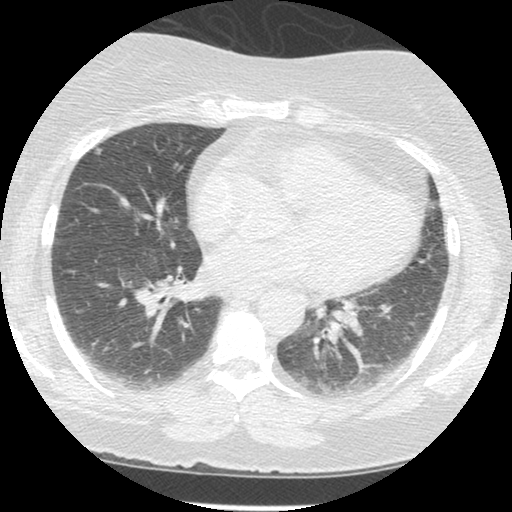
Axial chest CT slice 148 of 381 (counted from the lowest slice); tube voltage 120 kVp, convolution kernel STANDARD; slices 1.25 mm thick, image width 320 mm.
Pulmonary nodule at left=93, top=148, right=102, bottom=155 (box = the union of the readers' outlines on this slice), outlined by three of the four readers; longest diameter on this slice 5.5 mm on average over the three outlines (4.8–6.2 mm). Ratings, by the readers' most common answer with dissent counted, for the whole nodule: texture 5/5 (solid) by two of three readers; the rest gave 1/5 (non-solid) (one); margin split among the readers: 3/5 (one), 4/5 (one), 5/5 (circumscribed) (one); sphericity 5/5 (round) by two of three readers; the rest gave 3/5 (ovoid) (one); calcification absent from all three readers; internal structure soft tissue from all three readers; most readers (two of three) put subtlety at 3/5, others 5/5 (one); malignancy likelihood 3/5 by two of three readers; the rest gave 2/5 (one). Scale key (1–5): texture non-solid→solid, margin indistinct→circumscribed, sphericity linear→round, subtlety extremely subtle→obvious, malignancy likelihood highly unlikely→highly suspicious of cancer. Box edges are in pixels from the top-left corner of the image.